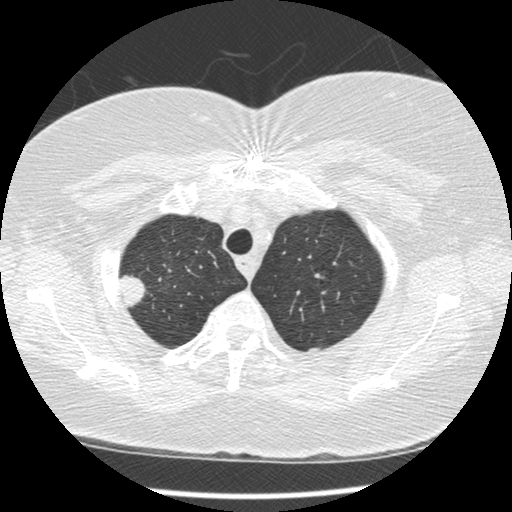
Axial chest CT slice 312 of 375 (counted from the lowest slice); tube voltage 120 kVp, convolution kernel STANDARD; slices 1.25 mm thick, image width 320 mm.
Pulmonary nodule at left=118, top=274, right=147, bottom=308 (box = the union of the readers' outlines on this slice), outlined by all four readers; longest diameter on this slice 20.7 mm on average over the four outlines (18.2–22.0 mm). Ratings, by the readers' most common answer with dissent counted, for the whole nodule: texture 5/5 (solid) by three of four readers; the rest gave 4/5 (one); margin 4/5 by two of four readers; the rest gave 3/5 (one), 5/5 (circumscribed) (one); sphericity split among the readers: 2/5 (one), 3/5 (ovoid) (one), 4/5 (one), 5/5 (round) (one); calcification absent from all four readers; internal structure soft tissue, all four readers agreeing; subtlety 5/5 from all four readers; malignancy likelihood 5/5 by three of four readers; the rest gave 3/5 (one). Scale key (1–5): texture non-solid→solid, margin indistinct→circumscribed, sphericity linear→round, subtlety extremely subtle→obvious, malignancy likelihood highly unlikely→highly suspicious of cancer. Box edges are in pixels from the top-left corner of the image.